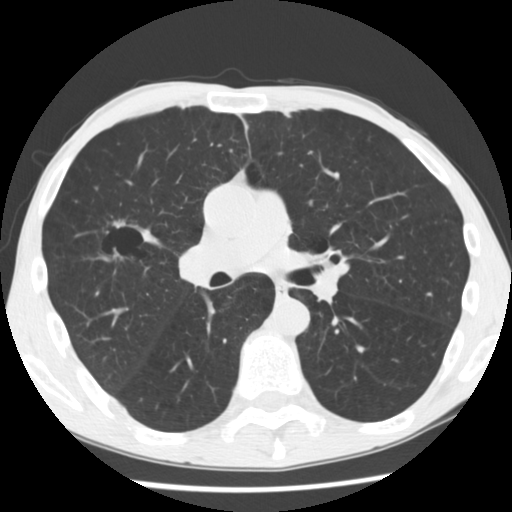
Axial slice 161 of 292 of a chest CT (slice 1 is the lowest), reconstructed with the STANDARD kernel at 120 kVp; 2.50 mm slice thickness and 330 mm image width.
Pulmonary nodule outlined three times (the source holds two more outlines, not used); box left=108, top=219, right=129, bottom=260 (the union of the readers' outlines on this slice); median longest diameter on this slice 10.0 mm (readers' outlines 9.0–26.5 mm). Median ratings and the readers' spread, for the whole nodule: texture 5/5 (solid) from all three readers; margin 3/5 at the median of three readers, spread 2/5 to 4/5; median sphericity 3/5 (ovoid) (readers ranged 2/5 to 4/5); calcification absent, all three readers agreeing; internal structure soft tissue, all three readers agreeing; median subtlety 4/5 (readers ranged 4–5); malignancy likelihood 5/5 at the median of three readers, spread 3–5. Scale key (1–5): texture non-solid→solid, margin indistinct→circumscribed, sphericity linear→round, subtlety extremely subtle→obvious, malignancy likelihood highly unlikely→highly suspicious of cancer. Box edges are in pixels from the top-left corner of the image.